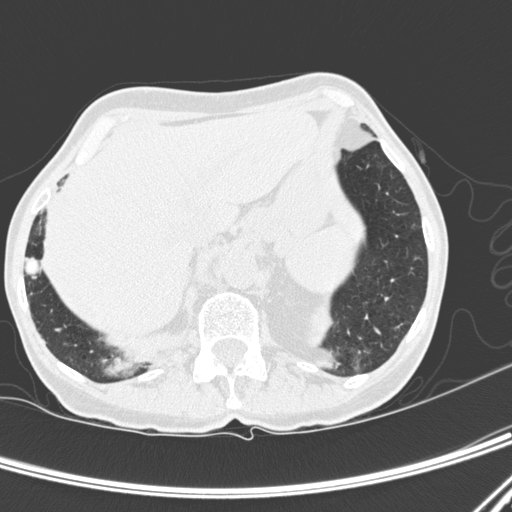
This is axial slice 47 of 300 (slice 1 is the lowest) of a chest CT; the image is 311 mm wide and the slice is 1.00 mm thick. Pulmonary nodule at left=23, top=257, right=40, bottom=279 (box = the union of the readers' outlines on this slice), outlined by all four readers; longest diameter on this slice 12.3 mm on average over the four outlines (10.5–13.9 mm). Ratings, by the readers' most common answer with dissent counted, for the whole nodule: texture 5/5 (solid), all four readers agreeing; margin 5/5 (circumscribed), all four readers agreeing; sphericity 4/5 by three of four readers; the rest gave 5/5 (round) (one); calcification solid calcification by three of four readers, absent (one); internal structure soft tissue from all four readers; subtlety 5/5, all four readers agreeing; most readers (three of four) put malignancy likelihood at 1/5, others 4/5 (one). Scale key (1–5): texture non-solid→solid, margin indistinct→circumscribed, sphericity linear→round, subtlety extremely subtle→obvious, malignancy likelihood highly unlikely→highly suspicious of cancer. Box edges are in pixels from the top-left corner of the image.
Acquired at 120 kVp and reconstructed with the D kernel.